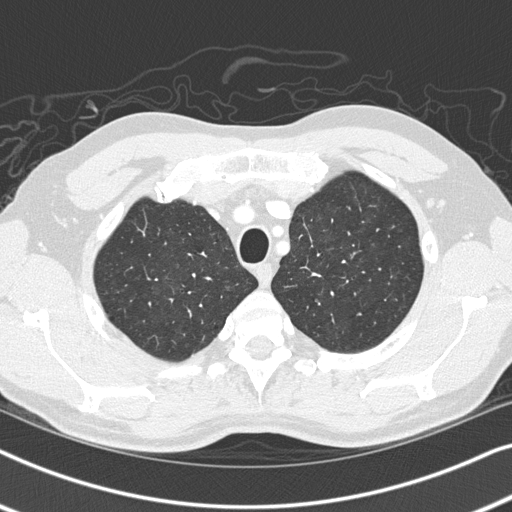
Axial chest CT slice 273 of 326 (counted from the lowest slice); tube voltage 120 kVp, convolution kernel B45f; slices 1.00 mm thick, image width 330 mm.
Pulmonary nodule, outlined by all four readers, three of them on this slice. Box on this slice left=224, top=285, right=231, bottom=291, the union of the readers' outlines on this slice; longest diameter on this slice 4.7 mm on average over the three outlines (4.6–5.0 mm). Ratings, by the readers' most common answer with dissent counted, for the whole nodule: most readers (three of four) put texture at 1/5 (non-solid), others 3/5 (part-solid) (one); margin 2/5 by three of four readers; the rest gave 5/5 (circumscribed) (one); most readers (three of four) put sphericity at 4/5, others 5/5 (round) (one); calcification absent from all four readers; internal structure soft tissue, all four readers agreeing; subtlety 1/5 by two of four readers; the rest gave 3/5 (one), 4/5 (one); malignancy likelihood split among the readers: 2/5 (two), 3/5 (two). Scale key (1–5): texture non-solid→solid, margin indistinct→circumscribed, sphericity linear→round, subtlety extremely subtle→obvious, malignancy likelihood highly unlikely→highly suspicious of cancer. Box edges are in pixels from the top-left corner of the image.